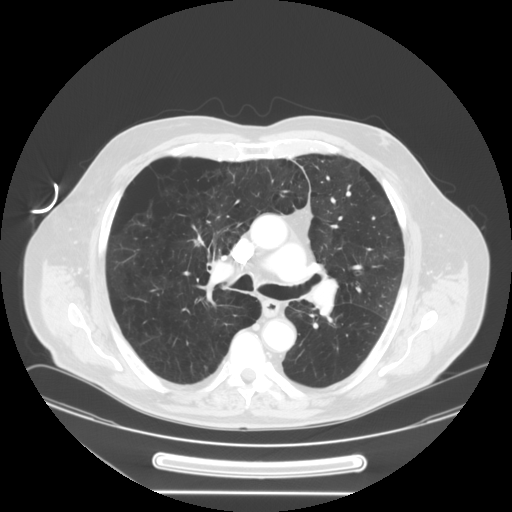
Axial slice 95 of 148 of a chest CT (slice 1 is the lowest), reconstructed with the STANDARD kernel at 120 kVp; 2.50 mm slice thickness and 440 mm image width.
Pulmonary nodule, outlined three times (the source holds two more outlines, not used). Box on this slice left=193, top=234, right=205, bottom=247, the union of the readers' outlines on this slice; median longest diameter on this slice 5.8 mm (readers' outlines 5.5–11.9 mm). Median ratings and the readers' spread, for the whole nodule: texture 5/5 (solid), all three readers agreeing; margin 4/5 at the median of three readers, spread 2/5 to 5/5 (circumscribed); sphericity 2/5 at the median of three readers, spread 2/5 to 3/5 (ovoid); calcification absent from all three readers; internal structure soft tissue from all three readers; subtlety 5/5 from all three readers; median malignancy likelihood 5/5 (readers ranged 3–5). Scale key (1–5): texture non-solid→solid, margin indistinct→circumscribed, sphericity linear→round, subtlety extremely subtle→obvious, malignancy likelihood highly unlikely→highly suspicious of cancer. Box edges are in pixels from the top-left corner of the image.